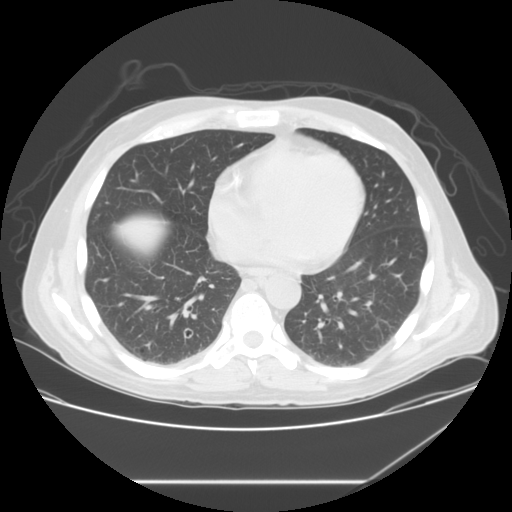
Slice 68/133 of a chest CT, counting up from the lowest; image width 400 mm, slice thickness 2.50 mm. Pulmonary nodule at left=182, top=327, right=195, bottom=340 (box = the union of the readers' outlines on this slice), outlined by three of the four readers; longest diameter on this slice 9.4–10.9 mm across the three outlines. The readers' ratings, as ranges where they differ, for the whole nodule: texture from 2/5 to 5/5 (solid) across the three readers; margin from 4/5 to 5/5 (circumscribed) across the three readers; sphericity from 4/5 to 5/5 (round) across the three readers; calcification absent from all three readers; internal structure: air (two), soft tissue (one); subtlety from 3/5 to 4/5 across the three readers; malignancy likelihood from 3/5 to 4/5 across the three readers. Scale key (1–5): texture non-solid→solid, margin indistinct→circumscribed, sphericity linear→round, subtlety extremely subtle→obvious, malignancy likelihood highly unlikely→highly suspicious of cancer. Box edges are in pixels from the top-left corner of the image.
Acquired at 120 kVp and reconstructed with the STANDARD kernel.